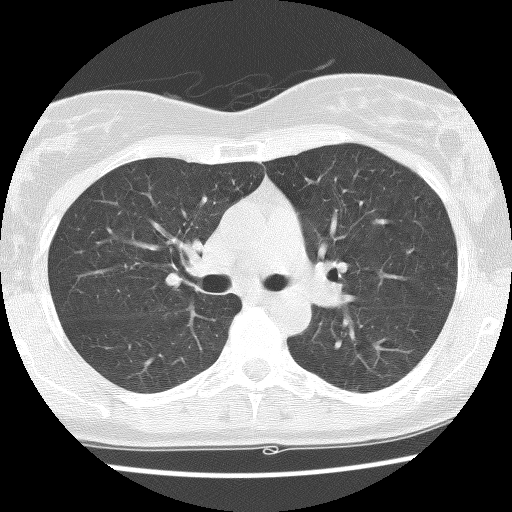
One axial slice (81 of 127, counting up from the lowest) of a chest CT acquired at 140 kVp with the BONE kernel; the image is 300 mm wide and the slice is 2.50 mm thick.
The readers outlined no nodule of 3 mm or more on this slice.